Axial chest CT slice 84 of 209 (counted from the lowest slice); tube voltage 120 kVp, convolution kernel BONE; slices 1.25 mm thick, image width 316 mm.
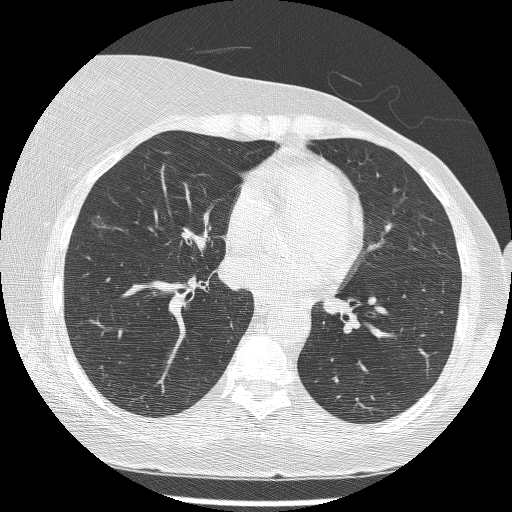
Two pulmonary nodules are outlined on this slice; from the image's left to its right: (1) Pulmonary nodule outlined by three of the four readers, two of them on this slice; box left=90, top=215, right=113, bottom=239 (the union of the readers' outlines on this slice); the two outlines give a longest diameter on this slice between 15.1 and 16.8 mm. The readers' ratings, as ranges where they differ, for the whole nodule: texture 1/5 (non-solid), all three readers agreeing; margin 1/5 (indistinct), all three readers agreeing; sphericity from 3/5 (ovoid) to 4/5 across the three readers; calcification absent from all three readers; internal structure soft tissue from all three readers; subtlety rated between 1 and 3 out of 5 by the three readers; malignancy likelihood from 3/5 to 5/5 across the three readers. (2) Pulmonary nodule, outlined by three of the four readers, one of them on this slice. Box on this slice left=195, top=237, right=206, bottom=250, the one reader's outline on this slice; longest diameter on this slice 8.8 mm. The readers' ratings, as ranges where they differ, for the whole nodule: texture 5/5 (solid), all three readers agreeing; margin from 4/5 to 5/5 (circumscribed) across the three readers; sphericity from 3/5 (ovoid) to 4/5 across the three readers; calcification absent, all three readers agreeing; internal structure soft tissue from all three readers; subtlety 5/5, all three readers agreeing; malignancy likelihood 5/5 from all three readers. Scale key (1–5): texture non-solid→solid, margin indistinct→circumscribed, sphericity linear→round, subtlety extremely subtle→obvious, malignancy likelihood highly unlikely→highly suspicious of cancer. Box edges are in pixels from the top-left corner of the image.